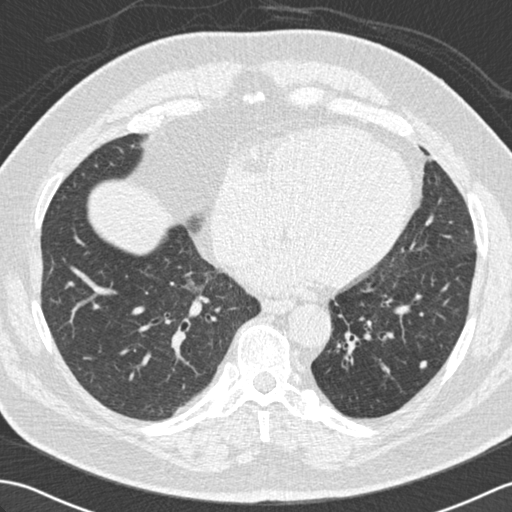
This is axial slice 69 of 172 (slice 1 is the lowest) of a chest CT; the image is 350 mm wide and the slice is 2.00 mm thick. Pulmonary nodule at left=419, top=360, right=428, bottom=370 (box = the union of the readers' outlines on this slice), outlined by all four readers; median longest diameter on this slice 7.0 mm (readers' outlines 6.3–7.7 mm). Median ratings and the readers' spread, for the whole nodule: median texture 5/5 (solid) (readers ranged 4/5 to 5/5 (solid)); median margin 4.5/5 (readers ranged 4/5 to 5/5 (circumscribed)); sphericity 4/5 at the median of four readers, spread 3/5 (ovoid) to 5/5 (round); calcification absent from all four readers; internal structure soft tissue from all four readers; median subtlety 4.5/5 (readers ranged 2–5); median malignancy likelihood 2.5/5 (readers ranged 2–5). Scale key (1–5): texture non-solid→solid, margin indistinct→circumscribed, sphericity linear→round, subtlety extremely subtle→obvious, malignancy likelihood highly unlikely→highly suspicious of cancer. Box edges are in pixels from the top-left corner of the image.
Acquired at 120 kVp and reconstructed with the B30f kernel.